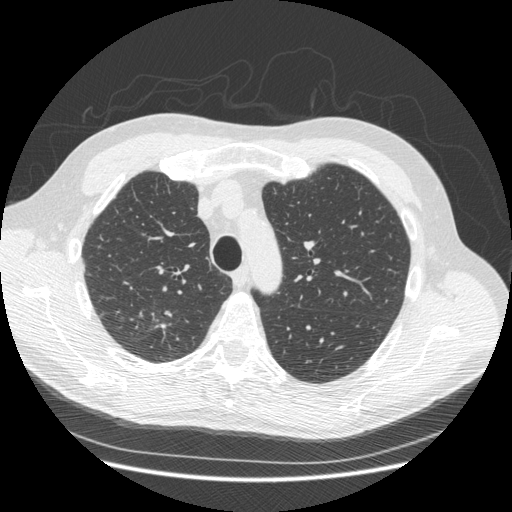
Chest CT, axial plane, 120 kVp, kernel STANDARD. Slice 366/493 from the bottom of the scan; thickness 1.25 mm; image width 380 mm.
Pulmonary nodule, outlined by three of the four readers, one of them on this slice. Box on this slice left=161, top=324, right=165, bottom=328, the one reader's outline on this slice; longest diameter on this slice 3.7 mm. The readers' ratings, as ranges where they differ, for the whole nodule: texture from 4/5 to 5/5 (solid) across the three readers; margin 3/5, all three readers agreeing; sphericity from 2/5 to 4/5 across the three readers; calcification absent from all three readers; internal structure soft tissue, all three readers agreeing; subtlety 2–5/5 (the readers disagree); malignancy likelihood 2–4/5 (the readers disagree). Scale key (1–5): texture non-solid→solid, margin indistinct→circumscribed, sphericity linear→round, subtlety extremely subtle→obvious, malignancy likelihood highly unlikely→highly suspicious of cancer. Box edges are in pixels from the top-left corner of the image.